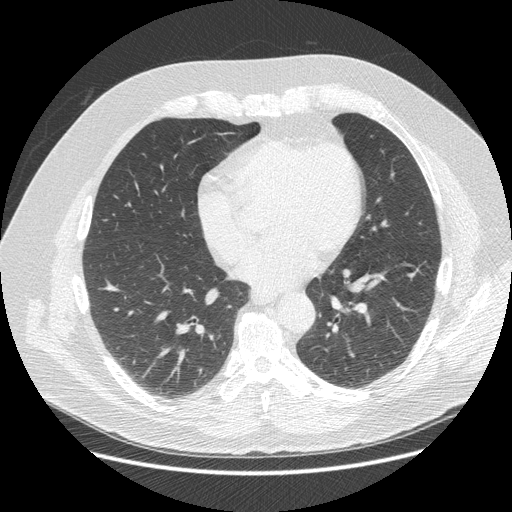
Slice 219/477 of a chest CT, counting up from the lowest; image width 400 mm, slice thickness 1.25 mm. No nodule 3 mm or larger was outlined here by any reader.
Tube voltage 120 kVp; convolution kernel STANDARD.